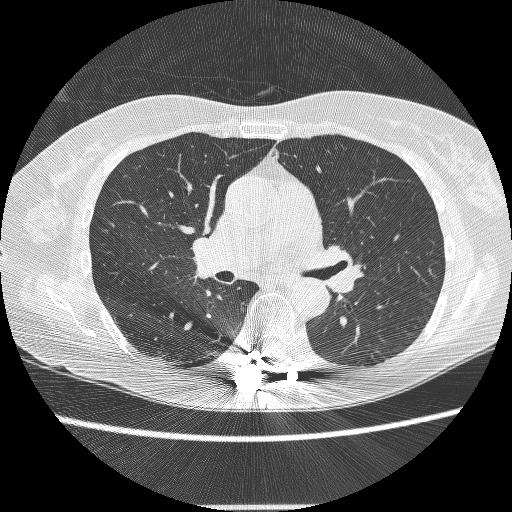
One axial slice (168 of 274, counting up from the lowest) of a chest CT acquired at 140 kVp with the BONE kernel; the image is 315 mm wide and the slice is 1.25 mm thick.
The readers outlined no nodule of 3 mm or more on this slice.